One axial slice (24 of 133, counting up from the lowest) of a chest CT acquired at 120 kVp with the STANDARD kernel; the image is 380 mm wide and the slice is 2.50 mm thick.
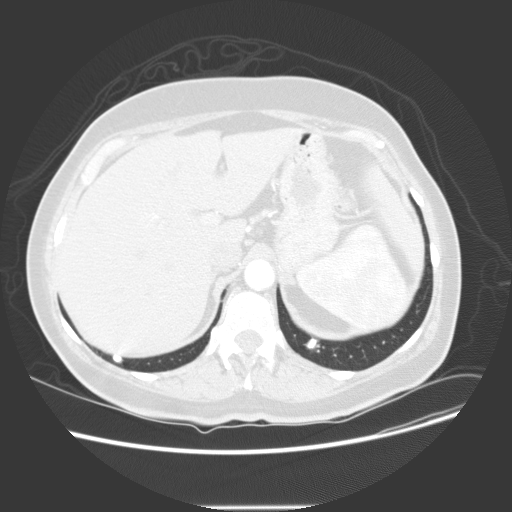
Two pulmonary nodules on this slice, listed from the image's left to its right. (1) Pulmonary nodule outlined by all four readers; box left=111, top=354, right=123, bottom=364 (the union of the readers' outlines on this slice); longest diameter on this slice 8.1 mm on average over the four outlines (7.4–9.1 mm). The readers' prevailing ratings and who disagreed, for the whole nodule: texture 5/5 (solid), all four readers agreeing; margin 5/5 (circumscribed) by three of four readers; the rest gave 4/5 (one); sphericity split among the readers: 3/5 (ovoid) (two), 4/5 (two); calcification split among the readers: absent (two), solid calcification (two); internal structure soft tissue from all four readers; subtlety 5/5 by two of four readers; the rest gave 3/5 (one), 4/5 (one); malignancy likelihood 1/5 by two of four readers; the rest gave 2/5 (one), 3/5 (one). (2) Pulmonary nodule, outlined by all four readers. Box on this slice left=303, top=338, right=317, bottom=349, the union of the readers' outlines on this slice; longest diameter on this slice 9.6 mm on average over the four outlines (8.7–11.3 mm). The readers' prevailing ratings and who disagreed, for the whole nodule: texture 5/5 (solid) from all four readers; most readers (three of four) put margin at 5/5 (circumscribed), others 4/5 (one); sphericity split among the readers: 2/5 (one), 3/5 (ovoid) (one), 4/5 (one), 5/5 (round) (one); calcification split among the readers: absent (two), solid calcification (two); internal structure soft tissue from all four readers; subtlety 5/5 by three of four readers; the rest gave 4/5 (one); malignancy likelihood split among the readers: 1/5 (two), 3/5 (two). Scale key (1–5): texture non-solid→solid, margin indistinct→circumscribed, sphericity linear→round, subtlety extremely subtle→obvious, malignancy likelihood highly unlikely→highly suspicious of cancer. Box edges are in pixels from the top-left corner of the image.